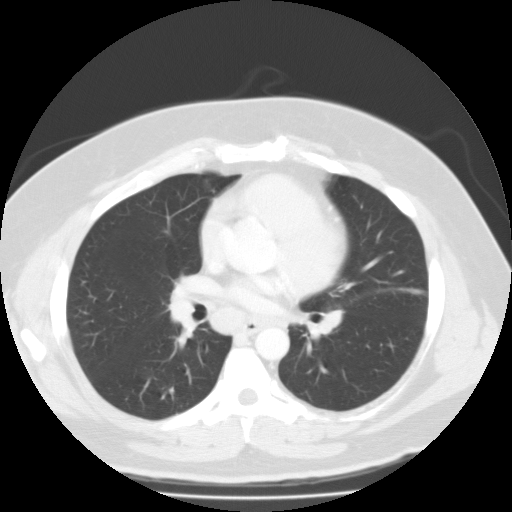
Axial chest CT slice 72 of 126 (counted from the lowest slice); tube voltage 135 kVp, convolution kernel FC01; slices 3.00 mm thick, image width 381 mm.
Pulmonary nodule, outlined by one of the four readers. Box on this slice left=169, top=387, right=173, bottom=394, that reader's outline on this slice; longest diameter on this slice 5.7 mm. Ratings by that reader, for the whole nodule: texture 3/5 (part-solid); margin 2/5; sphericity 3/5 (ovoid); calcification absent; internal structure soft tissue; subtlety 3/5; malignancy likelihood 3/5. Scale key (1–5): texture non-solid→solid, margin indistinct→circumscribed, sphericity linear→round, subtlety extremely subtle→obvious, malignancy likelihood highly unlikely→highly suspicious of cancer. Box edges are in pixels from the top-left corner of the image.